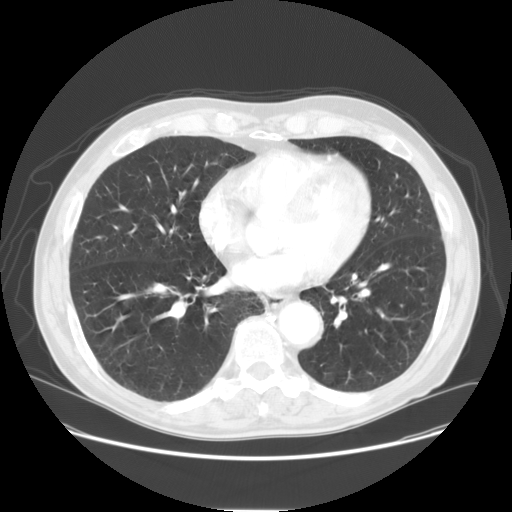
Axial chest CT slice 70 of 152 (counted from the lowest slice); tube voltage 120 kVp, convolution kernel STANDARD; slices 2.50 mm thick, image width 400 mm.
The readers outlined no nodule of 3 mm or more on this slice.